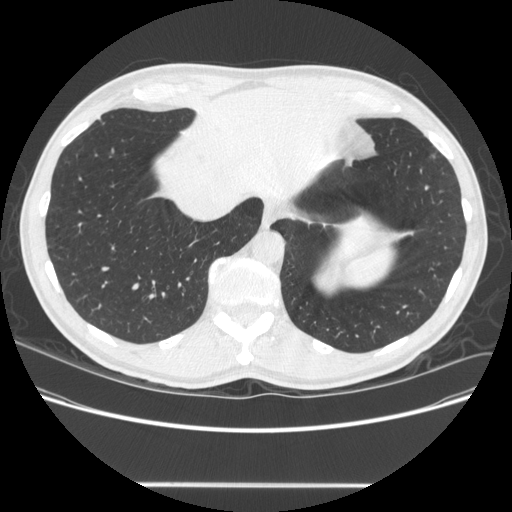
Chest CT, axial plane, 120 kVp, kernel STANDARD. Slice 123/567 from the bottom of the scan; thickness 1.25 mm; image width 380 mm.
Pulmonary nodule outlined by all four readers, three of them on this slice; box left=424, top=185, right=429, bottom=191 (the union of the readers' outlines on this slice); longest diameter on this slice 4.6 mm on average over the three outlines (4.2–5.0 mm). The readers' prevailing ratings and who disagreed, for the whole nodule: texture 5/5 (solid), all four readers agreeing; margin split among the readers: 4/5 (two), 5/5 (circumscribed) (two); sphericity 3/5 (ovoid) by three of four readers; the rest gave 2/5 (one); calcification absent by three of four readers, solid calcification (one); internal structure soft tissue, all four readers agreeing; most readers (three of four) put subtlety at 4/5, others 3/5 (one); malignancy likelihood 2/5 by two of four readers; the rest gave 1/5 (one), 3/5 (one). Scale key (1–5): texture non-solid→solid, margin indistinct→circumscribed, sphericity linear→round, subtlety extremely subtle→obvious, malignancy likelihood highly unlikely→highly suspicious of cancer. Box edges are in pixels from the top-left corner of the image.